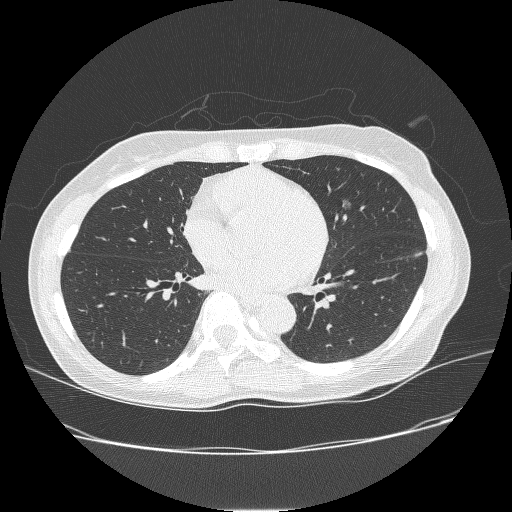
This is axial slice 121 of 238 (slice 1 is the lowest) of a chest CT; the image is 360 mm wide and the slice is 1.25 mm thick. Pulmonary nodule, outlined by three of the four readers. Box on this slice left=342, top=199, right=351, bottom=210, the union of the readers' outlines on this slice; median longest diameter on this slice 8.5 mm (readers' outlines 8.0–8.5 mm). Ratings, median across the readers with their spread, for the whole nodule: texture 1/5 (non-solid) from all three readers; margin 1/5 (indistinct) from all three readers; sphericity 4/5 at the median of three readers, spread 4/5 to 5/5 (round); calcification absent, all three readers agreeing; internal structure soft tissue from all three readers; median subtlety 3/5 (readers ranged 2–4); median malignancy likelihood 4/5 (readers ranged 3–4). Scale key (1–5): texture non-solid→solid, margin indistinct→circumscribed, sphericity linear→round, subtlety extremely subtle→obvious, malignancy likelihood highly unlikely→highly suspicious of cancer. Box edges are in pixels from the top-left corner of the image.
Scan settings: 120 kVp, BONE reconstruction kernel.